One axial slice (96 of 127, counting up from the lowest) of a chest CT acquired at 120 kVp with the B31f kernel; the image is 275 mm wide and the slice is 3.00 mm thick.
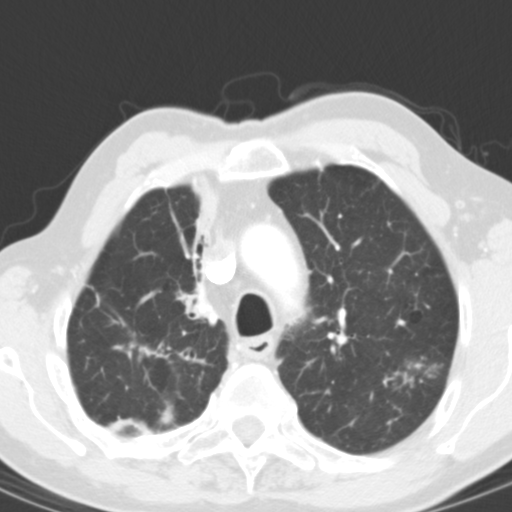
Pulmonary nodule outlined by all four readers, two of them on this slice; box left=383, top=357, right=442, bottom=389 (the union of the readers' outlines on this slice); median longest diameter on this slice 21.0 mm (readers' outlines 8.7–33.3 mm). Median ratings and the readers' spread, for the whole nodule: median texture 5/5 (solid) (readers ranged 4/5 to 5/5 (solid)); margin 3.5/5 at the median of four readers, spread 2/5 to 5/5 (circumscribed); median sphericity 4/5 (readers ranged 3/5 (ovoid) to 4/5); calcification absent, all four readers agreeing; internal structure soft tissue, all four readers agreeing; subtlety 5/5 at the median of four readers, spread 4–5; malignancy likelihood 3.5/5 at the median of four readers, spread 2–5. Scale key (1–5): texture non-solid→solid, margin indistinct→circumscribed, sphericity linear→round, subtlety extremely subtle→obvious, malignancy likelihood highly unlikely→highly suspicious of cancer. Box edges are in pixels from the top-left corner of the image.